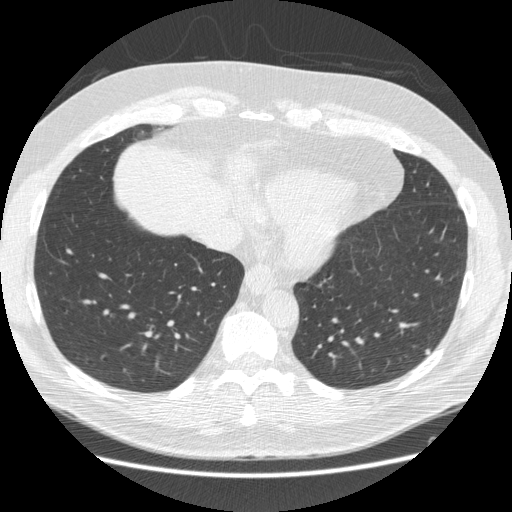
This is axial slice 189 of 538 (slice 1 is the lowest) of a chest CT; the image is 380 mm wide and the slice is 1.25 mm thick. Pulmonary nodule, outlined by three of the four readers. Box on this slice left=425, top=349, right=431, bottom=355, the union of the readers' outlines on this slice; longest diameter on this slice 4.3–4.8 mm across the three outlines. Ratings across the readers, for the whole nodule: texture from 4/5 to 5/5 (solid) across the three readers; margin from 1/5 (indistinct) to 5/5 (circumscribed) across the three readers; sphericity from 3/5 (ovoid) to 5/5 (round) across the three readers; calcification absent, all three readers agreeing; internal structure soft tissue from all three readers; subtlety rated between 2 and 5 out of 5 by the three readers; malignancy likelihood 2–4/5 (the readers disagree). Scale key (1–5): texture non-solid→solid, margin indistinct→circumscribed, sphericity linear→round, subtlety extremely subtle→obvious, malignancy likelihood highly unlikely→highly suspicious of cancer. Box edges are in pixels from the top-left corner of the image.
Tube voltage 120 kVp; convolution kernel STANDARD.